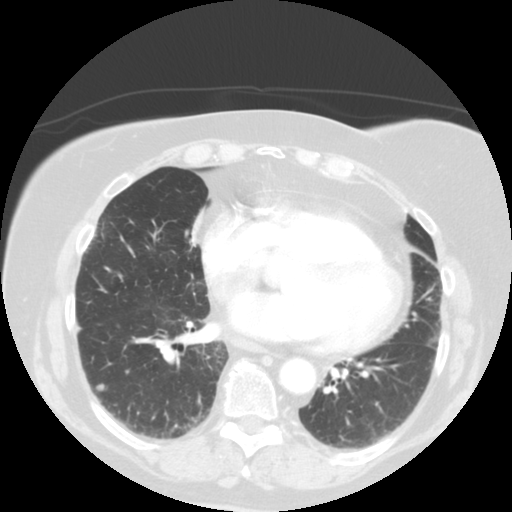
Axial chest CT slice 44 of 121 (counted from the lowest slice); tube voltage 120 kVp, convolution kernel STANDARD; slices 2.50 mm thick, image width 340 mm.
Two pulmonary nodules on this slice, listed from the image's left to its right. (1) Pulmonary nodule at left=96, top=384, right=107, bottom=392 (box = the union of the readers' outlines on this slice), outlined by all four readers; longest diameter on this slice 7.1 mm on average over the four outlines (6.6–8.0 mm). Ratings, by the readers' most common answer with dissent counted, for the whole nodule: texture 5/5 (solid) by two of four readers; the rest gave 2/5 (one), 4/5 (one); margin 5/5 (circumscribed) by two of four readers; the rest gave 3/5 (one), 4/5 (one); most readers (three of four) put sphericity at 3/5 (ovoid), others 5/5 (round) (one); calcification absent, all four readers agreeing; internal structure soft tissue, all four readers agreeing; subtlety 4/5 by two of four readers; the rest gave 2/5 (one), 3/5 (one); most readers (three of four) put malignancy likelihood at 3/5, others 2/5 (one). (2) Pulmonary nodule at left=125, top=369, right=130, bottom=374 (box = that reader's outline on this slice), outlined by one of the four readers; longest diameter on this slice 4.7 mm. That reader's ratings, for the whole nodule: texture 4/5; margin 4/5; sphericity 2/5; calcification absent; internal structure soft tissue; subtlety 1/5; malignancy likelihood 3/5. Scale key (1–5): texture non-solid→solid, margin indistinct→circumscribed, sphericity linear→round, subtlety extremely subtle→obvious, malignancy likelihood highly unlikely→highly suspicious of cancer. Box edges are in pixels from the top-left corner of the image.